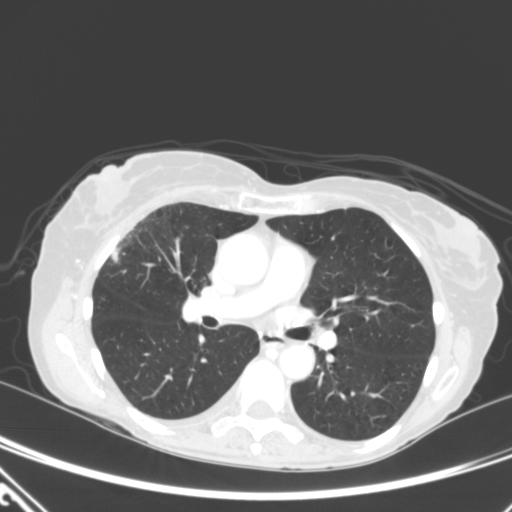
Chest CT, axial plane, 120 kVp, kernel B. Slice 188/320 from the bottom of the scan; thickness 2.00 mm; image width 339 mm.
Pulmonary nodule at left=111, top=248, right=120, bottom=263 (box = the union of the readers' outlines on this slice), outlined by all four readers; median longest diameter on this slice 8.2 mm (readers' outlines 6.8–9.8 mm). Median ratings and the readers' spread, for the whole nodule: texture 5/5 (solid) from all four readers; margin 4/5 at the median of four readers, spread 3/5 to 5/5 (circumscribed); sphericity 3.5/5 at the median of four readers, spread 3/5 (ovoid) to 5/5 (round); calcification absent, all four readers agreeing; internal structure soft tissue from all four readers; subtlety 5/5 from all four readers; median malignancy likelihood 4.5/5 (readers ranged 2–5). Scale key (1–5): texture non-solid→solid, margin indistinct→circumscribed, sphericity linear→round, subtlety extremely subtle→obvious, malignancy likelihood highly unlikely→highly suspicious of cancer. Box edges are in pixels from the top-left corner of the image.